Axial slice 250 of 290 of a chest CT (slice 1 is the lowest), reconstructed with the D kernel at 120 kVp; 1.00 mm slice thickness and 339 mm image width.
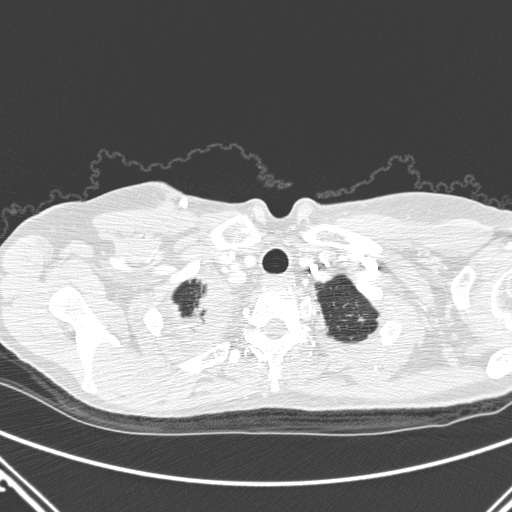
Pulmonary nodule outlined by three of the four readers; box left=356, top=317, right=365, bottom=321 (the union of the readers' outlines on this slice); median longest diameter on this slice 4.8 mm (readers' outlines 1.9–5.5 mm). Ratings, median across the readers with their spread, for the whole nodule: texture 5/5 (solid), all three readers agreeing; margin 5/5 (circumscribed), all three readers agreeing; sphericity 5/5 (round), all three readers agreeing; calcification absent from all three readers; internal structure soft tissue, all three readers agreeing; median subtlety 4/5 (readers ranged 4–5); median malignancy likelihood 2/5 (readers ranged 2–3). Scale key (1–5): texture non-solid→solid, margin indistinct→circumscribed, sphericity linear→round, subtlety extremely subtle→obvious, malignancy likelihood highly unlikely→highly suspicious of cancer. Box edges are in pixels from the top-left corner of the image.